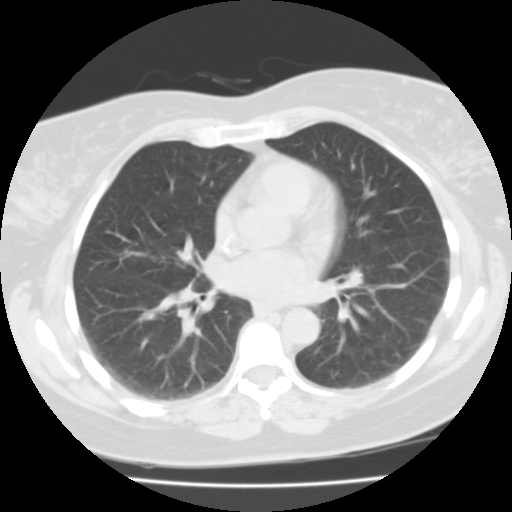
Chest CT, axial plane, 135 kVp, kernel FC01. Slice 39/87 from the bottom of the scan; thickness 3.00 mm; image width 333 mm.
The readers outlined no nodule of 3 mm or more on this slice.